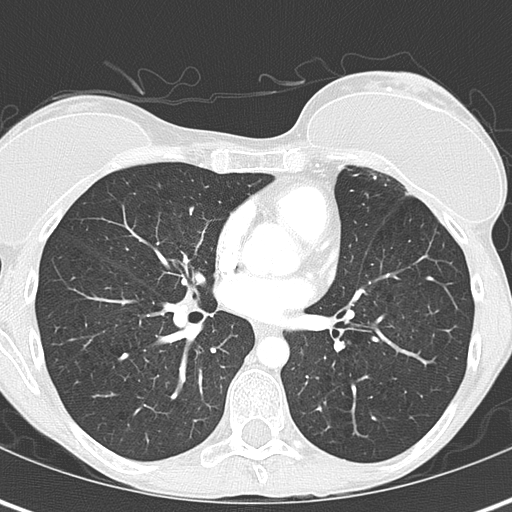
One axial slice (193 of 345, counting up from the lowest) of a chest CT acquired at 120 kVp with the B70f kernel; the image is 277 mm wide and the slice is 2.00 mm thick.
Pulmonary nodule, outlined by all four readers, one of them on this slice. Box on this slice left=341, top=341, right=345, bottom=348, the one reader's outline on this slice; longest diameter on this slice 4.4 mm. The readers' prevailing ratings and who disagreed, for the whole nodule: texture 5/5 (solid) from all four readers; margin 5/5 (circumscribed) from all four readers; sphericity split among the readers: 4/5 (two), 5/5 (round) (two); calcification split among the readers: laminated calcification (two), solid calcification (two); internal structure soft tissue, all four readers agreeing; subtlety 5/5 by two of four readers; the rest gave 2/5 (one), 3/5 (one); malignancy likelihood 1/5 from all four readers. Scale key (1–5): texture non-solid→solid, margin indistinct→circumscribed, sphericity linear→round, subtlety extremely subtle→obvious, malignancy likelihood highly unlikely→highly suspicious of cancer. Box edges are in pixels from the top-left corner of the image.